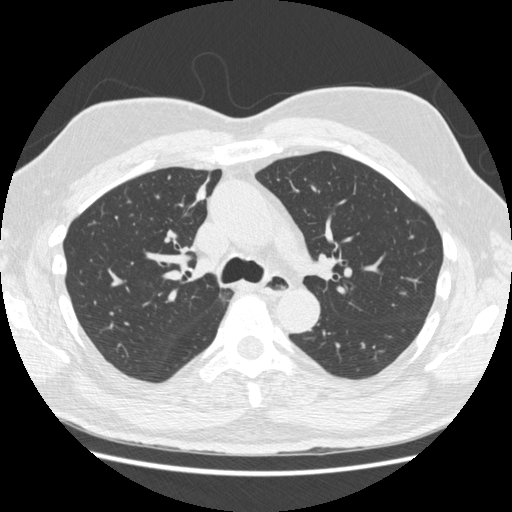
Chest CT, axial plane, 120 kVp, kernel STANDARD. Slice 343/557 from the bottom of the scan; thickness 1.25 mm; image width 360 mm.
Pulmonary nodule at left=195, top=184, right=207, bottom=202 (box = the union of the readers' outlines on this slice), outlined by all four readers; the four outlines give a longest diameter on this slice between 11.3 and 12.7 mm. Ratings across the readers, for the whole nodule: texture 5/5 (solid) from all four readers; margin from 4/5 to 5/5 (circumscribed) across the four readers; sphericity 3/5 (ovoid) from all four readers; calcification absent from all four readers; internal structure soft tissue from all four readers; subtlety 3–5/5 (the readers disagree); malignancy likelihood rated between 1 and 4 out of 5 by the four readers. Scale key (1–5): texture non-solid→solid, margin indistinct→circumscribed, sphericity linear→round, subtlety extremely subtle→obvious, malignancy likelihood highly unlikely→highly suspicious of cancer. Box edges are in pixels from the top-left corner of the image.